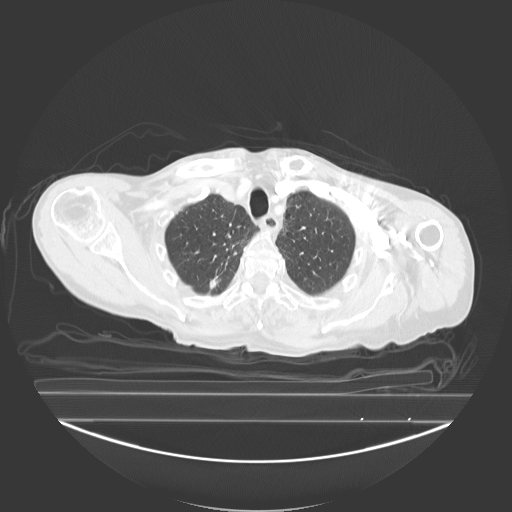
One axial slice (224 of 278, counting up from the lowest) of a chest CT acquired at 130 kVp with the B40s kernel; the image is 500 mm wide and the slice is 3.00 mm thick.
Pulmonary nodule at left=209, top=277, right=220, bottom=290 (box = the union of the readers' outlines on this slice), outlined by all four readers; longest diameter on this slice 11.2 mm on average over the four outlines (7.6–13.6 mm). Ratings, by the readers' most common answer with dissent counted, for the whole nodule: texture split among the readers: 4/5 (two), 5/5 (solid) (two); most readers (three of four) put margin at 4/5, others 2/5 (one); sphericity 3/5 (ovoid) by two of four readers; the rest gave 4/5 (one), 5/5 (round) (one); calcification absent, all four readers agreeing; internal structure soft tissue from all four readers; subtlety split among the readers: 4/5 (two), 5/5 (two); malignancy likelihood 4/5 by two of four readers; the rest gave 2/5 (one), 3/5 (one). Scale key (1–5): texture non-solid→solid, margin indistinct→circumscribed, sphericity linear→round, subtlety extremely subtle→obvious, malignancy likelihood highly unlikely→highly suspicious of cancer. Box edges are in pixels from the top-left corner of the image.